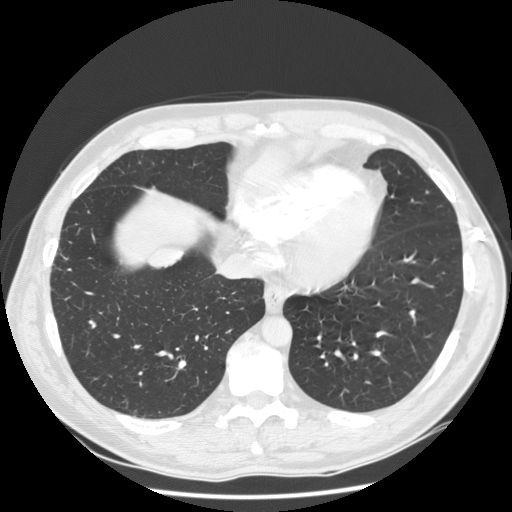
Axial chest CT slice 67 of 238 (counted from the lowest slice); tube voltage 120 kVp, convolution kernel STANDARD; slices 1.25 mm thick, image width 380 mm.
Pulmonary nodule outlined by three of the four readers; box left=146, top=247, right=186, bottom=270 (the union of the readers' outlines on this slice); longest diameter on this slice 29.4 mm on average over the three outlines (28.2–30.3 mm). The readers' prevailing ratings and who disagreed, for the whole nodule: texture 5/5 (solid) from all three readers; margin split among the readers: 2/5 (one), 3/5 (one), 4/5 (one); sphericity 3/5 (ovoid), all three readers agreeing; calcification absent, all three readers agreeing; internal structure soft tissue, all three readers agreeing; subtlety split among the readers: 3/5 (one), 4/5 (one), 5/5 (one); malignancy likelihood split among the readers: 2/5 (one), 3/5 (one), 4/5 (one). Scale key (1–5): texture non-solid→solid, margin indistinct→circumscribed, sphericity linear→round, subtlety extremely subtle→obvious, malignancy likelihood highly unlikely→highly suspicious of cancer. Box edges are in pixels from the top-left corner of the image.